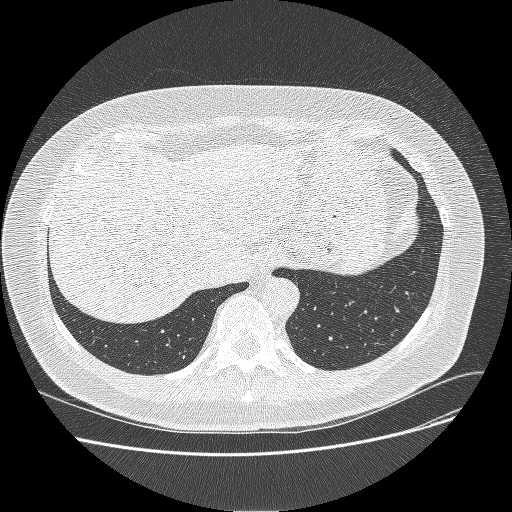
This is axial slice 70 of 270 (slice 1 is the lowest) of a chest CT; the image is 360 mm wide and the slice is 1.25 mm thick. Pulmonary nodule at left=181, top=355, right=185, bottom=359 (box = that reader's outline on this slice), outlined by one of the four readers; longest diameter on this slice 3.5 mm. That reader's ratings, for the whole nodule: texture 5/5 (solid); margin 5/5 (circumscribed); sphericity 5/5 (round); calcification solid calcification; internal structure soft tissue; subtlety 5/5; malignancy likelihood 1/5. Scale key (1–5): texture non-solid→solid, margin indistinct→circumscribed, sphericity linear→round, subtlety extremely subtle→obvious, malignancy likelihood highly unlikely→highly suspicious of cancer. Box edges are in pixels from the top-left corner of the image.
Acquired at 120 kVp and reconstructed with the BONE kernel.